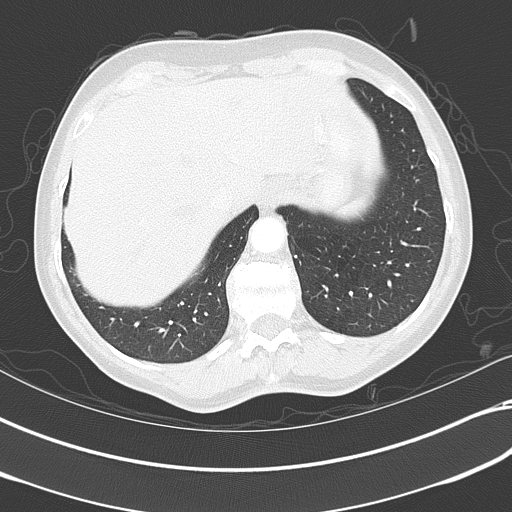
Axial chest CT slice 102 of 351 (counted from the lowest slice); 2.00 mm thick, image width 329 mm. Pulmonary nodule at left=180, top=301, right=185, bottom=306 (box = that reader's outline on this slice), outlined by one of the four readers; longest diameter on this slice 3.5 mm. That reader's ratings, for the whole nodule: texture 5/5 (solid); margin 5/5 (circumscribed); sphericity 5/5 (round); calcification solid calcification; internal structure soft tissue; subtlety 3/5; malignancy likelihood 1/5. Scale key (1–5): texture non-solid→solid, margin indistinct→circumscribed, sphericity linear→round, subtlety extremely subtle→obvious, malignancy likelihood highly unlikely→highly suspicious of cancer. Box edges are in pixels from the top-left corner of the image.
Scan settings: 120 kVp, B70f reconstruction kernel.